Axial chest CT slice 169 of 506 (counted from the lowest slice); tube voltage 120 kVp, convolution kernel STANDARD; slices 1.25 mm thick, image width 340 mm.
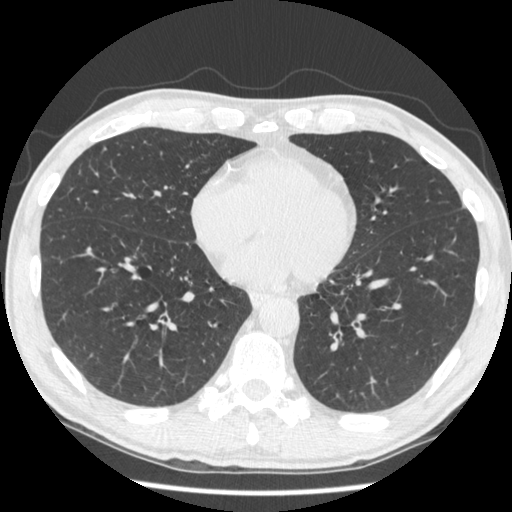
Pulmonary nodule outlined by one of the four readers; box left=101, top=147, right=107, bottom=153 (that reader's outline on this slice); longest diameter on this slice 5.2 mm. Ratings by that reader, for the whole nodule: texture 4/5; margin 4/5; sphericity 2/5; calcification absent; internal structure soft tissue; subtlety 4/5; malignancy likelihood 2/5. Scale key (1–5): texture non-solid→solid, margin indistinct→circumscribed, sphericity linear→round, subtlety extremely subtle→obvious, malignancy likelihood highly unlikely→highly suspicious of cancer. Box edges are in pixels from the top-left corner of the image.